Axial chest CT slice 406 of 481 (counted from the lowest slice); tube voltage 120 kVp, convolution kernel STANDARD; slices 1.25 mm thick, image width 380 mm.
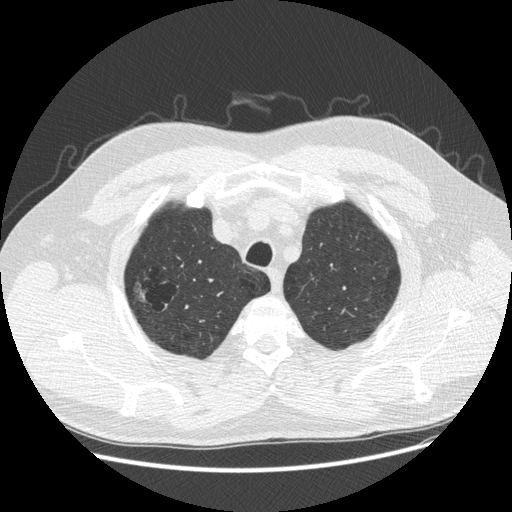
Pulmonary nodule, outlined by two of the four readers. Box on this slice left=132, top=282, right=148, bottom=303, the union of the readers' outlines on this slice; longest diameter on this slice 12.7 mm on average over the two outlines (8.7–16.7 mm). Ratings, by the readers' most common answer with dissent counted, for the whole nodule: texture 1/5 (non-solid) from both readers; margin split among the readers: 1/5 (indistinct) (one), 2/5 (one); sphericity split among the readers: 3/5 (ovoid) (one), 5/5 (round) (one); calcification absent, both readers agreeing; internal structure soft tissue from both readers; subtlety split among the readers: 1/5 (one), 2/5 (one); malignancy likelihood split among the readers: 2/5 (one), 4/5 (one). Scale key (1–5): texture non-solid→solid, margin indistinct→circumscribed, sphericity linear→round, subtlety extremely subtle→obvious, malignancy likelihood highly unlikely→highly suspicious of cancer. Box edges are in pixels from the top-left corner of the image.